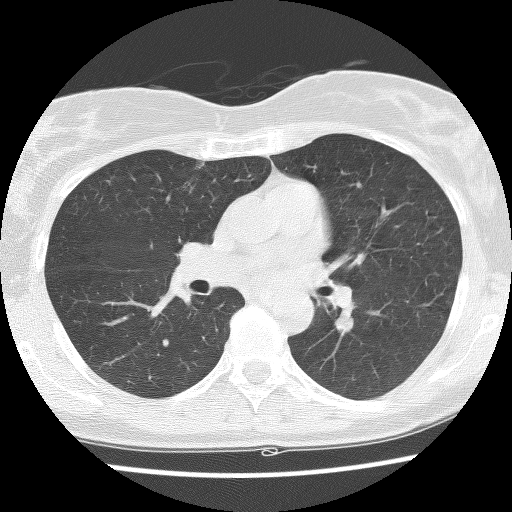
Axial chest CT slice 73 of 127 (counted from the lowest slice); tube voltage 140 kVp, convolution kernel BONE; slices 2.50 mm thick, image width 300 mm.
Pulmonary nodule at left=196, top=161, right=205, bottom=170 (box = that reader's outline on this slice), outlined by one of the four readers; longest diameter on this slice 7.1 mm. That reader's ratings, for the whole nodule: texture 3/5 (part-solid); margin 2/5; sphericity 2/5; calcification absent; internal structure soft tissue; subtlety 4/5; malignancy likelihood 2/5. Scale key (1–5): texture non-solid→solid, margin indistinct→circumscribed, sphericity linear→round, subtlety extremely subtle→obvious, malignancy likelihood highly unlikely→highly suspicious of cancer. Box edges are in pixels from the top-left corner of the image.